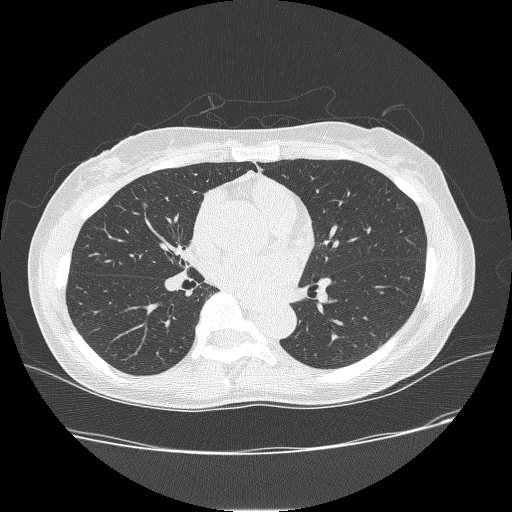
One axial slice (132 of 238, counting up from the lowest) of a chest CT acquired at 120 kVp with the BONE kernel; the image is 360 mm wide and the slice is 1.25 mm thick.
Pulmonary nodule outlined by all four readers, three of them on this slice; box left=142, top=201, right=149, bottom=210 (the union of the readers' outlines on this slice); longest diameter on this slice 4.8 mm on average over the three outlines (2.5–6.7 mm). Ratings, by the readers' most common answer with dissent counted, for the whole nodule: texture split among the readers: 3/5 (part-solid) (two), 5/5 (solid) (two); margin split among the readers: 2/5 (one), 3/5 (one), 4/5 (one), 5/5 (circumscribed) (one); sphericity 3/5 (ovoid) by two of four readers; the rest gave 2/5 (one), 4/5 (one); calcification absent, all four readers agreeing; internal structure soft tissue, all four readers agreeing; subtlety 4/5 by two of four readers; the rest gave 2/5 (one), 5/5 (one); malignancy likelihood 2/5 by two of four readers; the rest gave 3/5 (one), 4/5 (one). Scale key (1–5): texture non-solid→solid, margin indistinct→circumscribed, sphericity linear→round, subtlety extremely subtle→obvious, malignancy likelihood highly unlikely→highly suspicious of cancer. Box edges are in pixels from the top-left corner of the image.